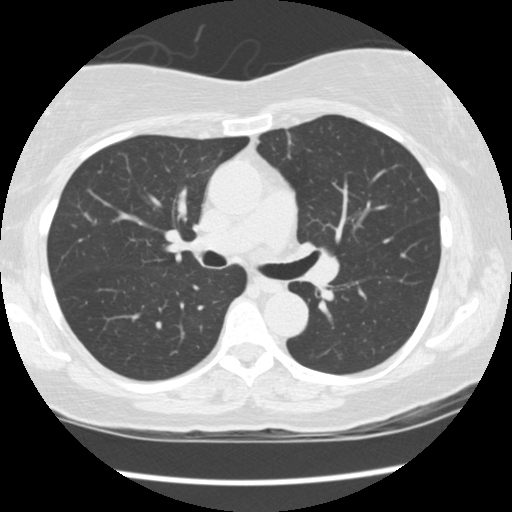
Axial chest CT slice 87 of 149 (counted from the lowest slice); tube voltage 120 kVp, convolution kernel STANDARD; slices 2.50 mm thick, image width 320 mm.
This slice carries no reader outline of a nodule 3 mm or larger.